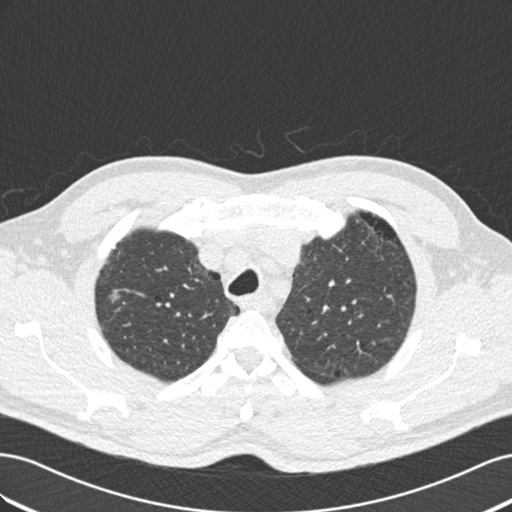
This is axial slice 147 of 187 (slice 1 is the lowest) of a chest CT; the image is 360 mm wide and the slice is 2.00 mm thick. Pulmonary nodule outlined by all four readers; box left=107, top=289, right=121, bottom=304 (the union of the readers' outlines on this slice); longest diameter on this slice 9.1 mm on average over the four outlines (7.3–11.4 mm). Ratings, by the readers' most common answer with dissent counted, for the whole nodule: texture split among the readers: 4/5 (two), 5/5 (solid) (two); margin split among the readers: 2/5 (one), 3/5 (one), 4/5 (one), 5/5 (circumscribed) (one); sphericity 4/5 by two of four readers; the rest gave 2/5 (one), 5/5 (round) (one); calcification absent, all four readers agreeing; internal structure soft tissue from all four readers; subtlety 5/5, all four readers agreeing; malignancy likelihood 5/5 by three of four readers; the rest gave 3/5 (one). Scale key (1–5): texture non-solid→solid, margin indistinct→circumscribed, sphericity linear→round, subtlety extremely subtle→obvious, malignancy likelihood highly unlikely→highly suspicious of cancer. Box edges are in pixels from the top-left corner of the image.
Scan settings: 120 kVp, B30f reconstruction kernel.